Axial slice 60 of 113 of a chest CT (slice 1 is the lowest), reconstructed with the STANDARD kernel at 120 kVp; 2.50 mm slice thickness and 360 mm image width.
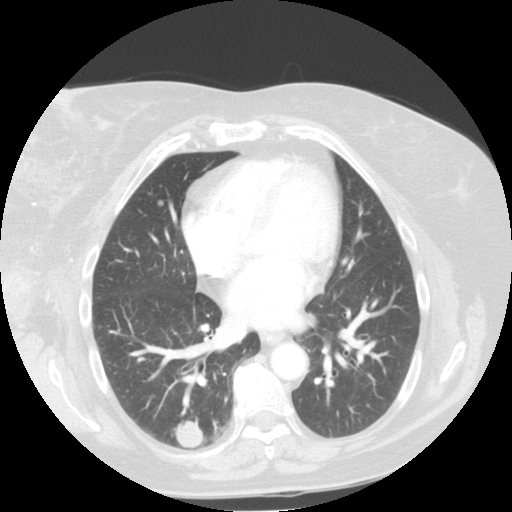
Two pulmonary nodules on this slice, listed from the image's left to its right. (1) Pulmonary nodule outlined by all four readers; box left=156, top=200, right=164, bottom=206 (the union of the readers' outlines on this slice); median longest diameter on this slice 4.3 mm (readers' outlines 4.1–5.8 mm). Ratings, median across the readers with their spread, for the whole nodule: texture 5/5 (solid), all four readers agreeing; median margin 5/5 (circumscribed) (readers ranged 4/5 to 5/5 (circumscribed)); sphericity 4.5/5 at the median of four readers, spread 3/5 (ovoid) to 5/5 (round); calcification absent from all four readers; internal structure soft tissue from all four readers; median subtlety 3.5/5 (readers ranged 3–4); median malignancy likelihood 2.5/5 (readers ranged 2–3). (2) Pulmonary nodule at left=175, top=418, right=205, bottom=448 (box = the union of the readers' outlines on this slice), outlined by all four readers; longest diameter on this slice 20.5–22.7 mm across the four outlines. The readers' ratings, as ranges where they differ, for the whole nodule: texture 5/5 (solid) from all four readers; margin from 4/5 to 5/5 (circumscribed) across the four readers; sphericity from 3/5 (ovoid) to 5/5 (round) across the four readers; calcification absent, all four readers agreeing; internal structure soft tissue, all four readers agreeing; subtlety 5/5 from all four readers; malignancy likelihood 2–5/5 (the readers disagree). Scale key (1–5): texture non-solid→solid, margin indistinct→circumscribed, sphericity linear→round, subtlety extremely subtle→obvious, malignancy likelihood highly unlikely→highly suspicious of cancer. Box edges are in pixels from the top-left corner of the image.